Axial chest CT slice 60 of 458 (counted from the lowest slice); tube voltage 120 kVp, convolution kernel STANDARD; slices 1.25 mm thick, image width 320 mm.
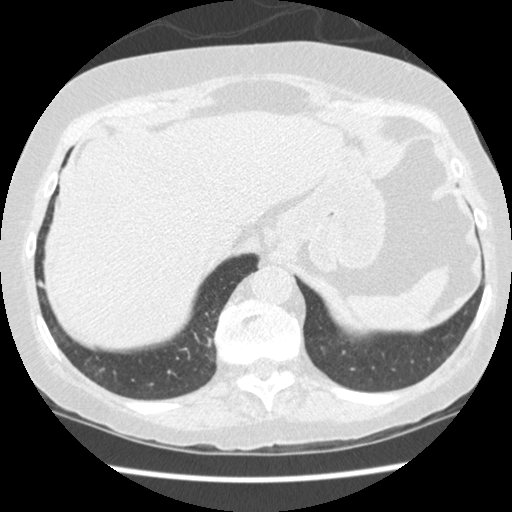
Pulmonary nodule outlined by one of the four readers; box left=37, top=280, right=44, bottom=288 (that reader's outline on this slice); longest diameter on this slice 5.9 mm. That reader's ratings, for the whole nodule: texture 5/5 (solid); margin 4/5; sphericity 3/5 (ovoid); calcification absent; internal structure soft tissue; subtlety 3/5; malignancy likelihood 1/5. Scale key (1–5): texture non-solid→solid, margin indistinct→circumscribed, sphericity linear→round, subtlety extremely subtle→obvious, malignancy likelihood highly unlikely→highly suspicious of cancer. Box edges are in pixels from the top-left corner of the image.